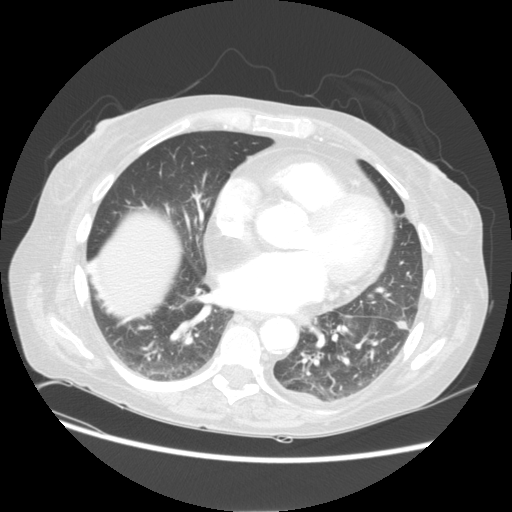
One axial slice (57 of 113, counting up from the lowest) of a chest CT acquired at 120 kVp with the STANDARD kernel; the image is 380 mm wide and the slice is 2.50 mm thick.
Pulmonary nodule, outlined by three of the four readers. Box on this slice left=394, top=318, right=408, bottom=330, the union of the readers' outlines on this slice; median longest diameter on this slice 10.6 mm (readers' outlines 10.1–11.7 mm). Ratings, median across the readers with their spread, for the whole nodule: texture 5/5 (solid) at the median of three readers, spread 4/5 to 5/5 (solid); margin 5/5 (circumscribed) at the median of three readers, spread 2/5 to 5/5 (circumscribed); median sphericity 3/5 (ovoid) (readers ranged 3/5 (ovoid) to 5/5 (round)); calcification absent, all three readers agreeing; internal structure soft tissue, all three readers agreeing; subtlety 4/5 at the median of three readers, spread 3–5; malignancy likelihood 2/5 at the median of three readers, spread 2–5. Scale key (1–5): texture non-solid→solid, margin indistinct→circumscribed, sphericity linear→round, subtlety extremely subtle→obvious, malignancy likelihood highly unlikely→highly suspicious of cancer. Box edges are in pixels from the top-left corner of the image.